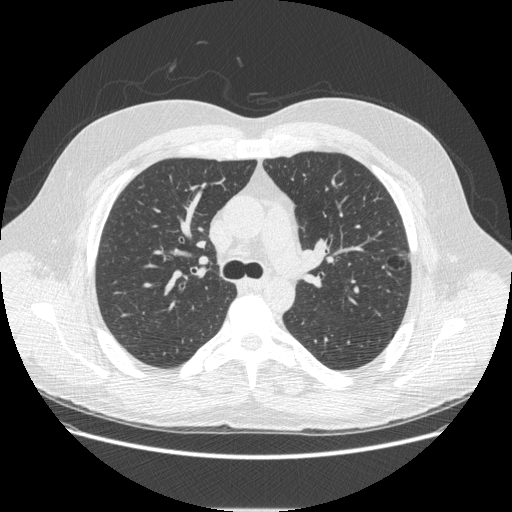
Axial slice 318 of 497 of a chest CT (slice 1 is the lowest), reconstructed with the STANDARD kernel at 120 kVp; 1.25 mm slice thickness and 390 mm image width.
Pulmonary nodule outlined by all four readers; box left=384, top=250, right=410, bottom=272 (the union of the readers' outlines on this slice); longest diameter on this slice 19.0–20.9 mm across the four outlines. The readers' ratings, as ranges where they differ, for the whole nodule: texture from 1/5 (non-solid) to 3/5 (part-solid) across the four readers; margin from 2/5 to 4/5 across the four readers; sphericity from 3/5 (ovoid) to 5/5 (round) across the four readers; calcification absent from all four readers; internal structure split among the readers: air (two), soft tissue (two); subtlety 1–5/5 (the readers disagree); malignancy likelihood from 1/5 to 5/5 across the four readers. Scale key (1–5): texture non-solid→solid, margin indistinct→circumscribed, sphericity linear→round, subtlety extremely subtle→obvious, malignancy likelihood highly unlikely→highly suspicious of cancer. Box edges are in pixels from the top-left corner of the image.